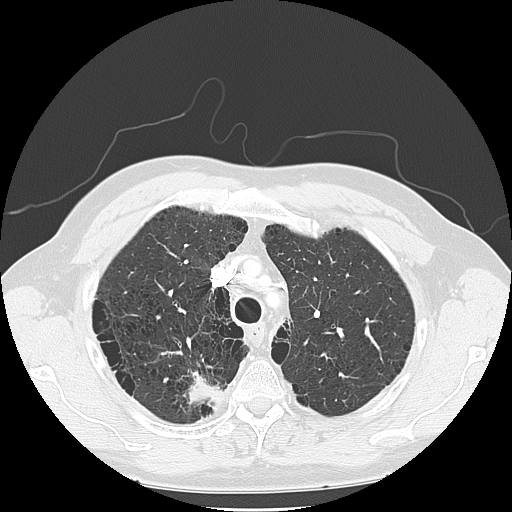
One axial slice (102 of 133, counting up from the lowest) of a chest CT acquired at 120 kVp with the LUNG kernel; the image is 360 mm wide and the slice is 2.50 mm thick.
Pulmonary nodule outlined by one of the four readers; box left=187, top=373, right=222, bottom=409 (that reader's outline on this slice); longest diameter on this slice 29.0 mm. That reader's ratings, for the whole nodule: texture 5/5 (solid); margin 3/5; sphericity 3/5 (ovoid); calcification absent; internal structure soft tissue; subtlety 5/5; malignancy likelihood 2/5. Scale key (1–5): texture non-solid→solid, margin indistinct→circumscribed, sphericity linear→round, subtlety extremely subtle→obvious, malignancy likelihood highly unlikely→highly suspicious of cancer. Box edges are in pixels from the top-left corner of the image.